Chest CT, axial plane, 120 kVp, kernel D. Slice 187/300 from the bottom of the scan; thickness 2.00 mm; image width 347 mm.
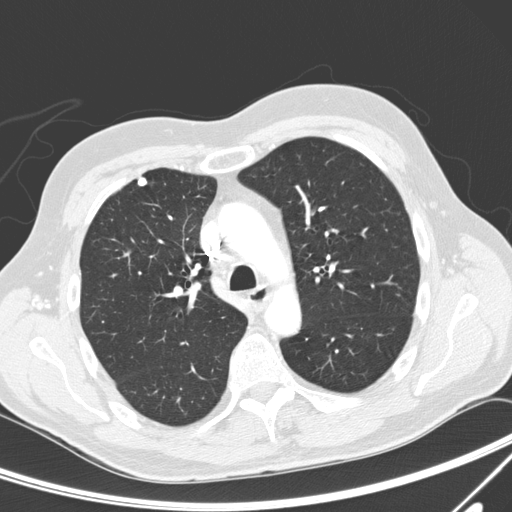
Pulmonary nodule at left=137, top=177, right=147, bottom=187 (box = the union of the readers' outlines on this slice), outlined by all four readers; longest diameter on this slice 7.4 mm on average over the four outlines (7.0–8.3 mm). The readers' prevailing ratings and who disagreed, for the whole nodule: texture 5/5 (solid) from all four readers; margin 5/5 (circumscribed) by three of four readers; the rest gave 4/5 (one); sphericity 5/5 (round) by two of four readers; the rest gave 3/5 (ovoid) (one), 4/5 (one); calcification solid calcification by three of four readers, absent (one); internal structure soft tissue from all four readers; subtlety 5/5, all four readers agreeing; malignancy likelihood 1/5 by three of four readers; the rest gave 3/5 (one). Scale key (1–5): texture non-solid→solid, margin indistinct→circumscribed, sphericity linear→round, subtlety extremely subtle→obvious, malignancy likelihood highly unlikely→highly suspicious of cancer. Box edges are in pixels from the top-left corner of the image.